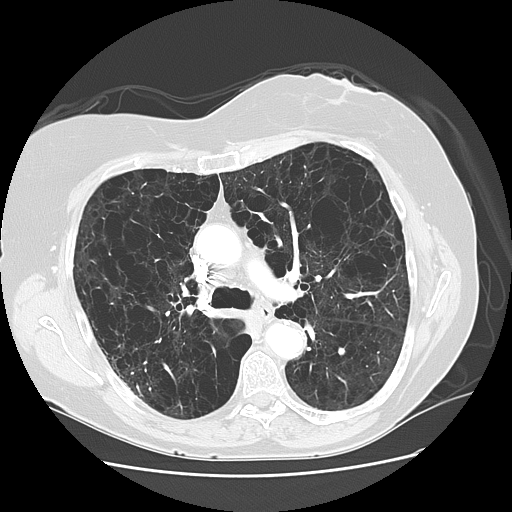
Axial chest CT slice 82 of 125 (counted from the lowest slice); 2.50 mm thick, image width 360 mm. No nodule 3 mm or larger was outlined here by any reader.
Acquired at 120 kVp and reconstructed with the LUNG kernel.